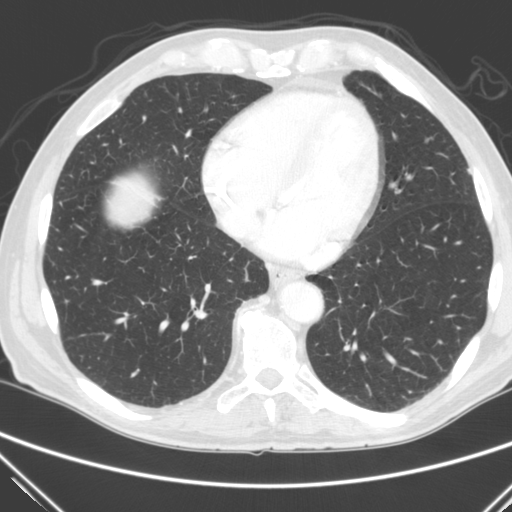
Axial chest CT slice 89 of 290 (counted from the lowest slice); 2.00 mm thick, image width 349 mm. Pulmonary nodule, outlined by one of the four readers. Box on this slice left=466, top=169, right=471, bottom=174, that reader's outline on this slice; longest diameter on this slice 4.8 mm. Ratings by that reader, for the whole nodule: texture 5/5 (solid); margin 4/5; sphericity 4/5; calcification absent; internal structure soft tissue; subtlety 5/5; malignancy likelihood 3/5. Scale key (1–5): texture non-solid→solid, margin indistinct→circumscribed, sphericity linear→round, subtlety extremely subtle→obvious, malignancy likelihood highly unlikely→highly suspicious of cancer. Box edges are in pixels from the top-left corner of the image.
Scan settings: 120 kVp, C reconstruction kernel.